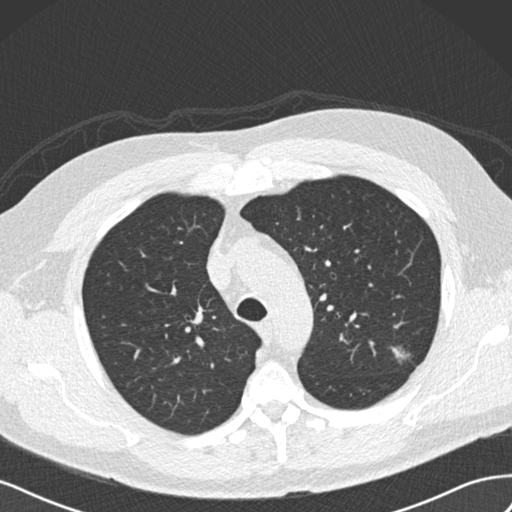
Axial slice 157 of 206 of a chest CT (slice 1 is the lowest), reconstructed with the B30f kernel at 120 kVp; 2.00 mm slice thickness and 360 mm image width.
Pulmonary nodule, outlined by three of the four readers. Box on this slice left=390, top=346, right=412, bottom=366, the union of the readers' outlines on this slice; longest diameter on this slice 16.4 mm on average over the three outlines (14.5–17.3 mm). The readers' prevailing ratings and who disagreed, for the whole nodule: texture split among the readers: 1/5 (non-solid) (one), 2/5 (one), 3/5 (part-solid) (one); margin split among the readers: 1/5 (indistinct) (one), 2/5 (one), 3/5 (one); sphericity 2/5, all three readers agreeing; calcification absent from all three readers; internal structure soft tissue by two of three readers, air (one); subtlety 4/5 by two of three readers; the rest gave 3/5 (one); malignancy likelihood 4/5 by two of three readers; the rest gave 3/5 (one). Scale key (1–5): texture non-solid→solid, margin indistinct→circumscribed, sphericity linear→round, subtlety extremely subtle→obvious, malignancy likelihood highly unlikely→highly suspicious of cancer. Box edges are in pixels from the top-left corner of the image.